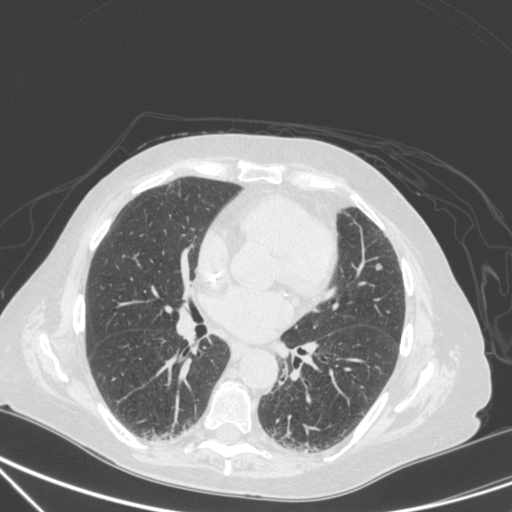
One axial slice (159 of 350, counting up from the lowest) of a chest CT acquired at 120 kVp with the C kernel; the image is 371 mm wide and the slice is 1.50 mm thick.
Pulmonary nodule, outlined by all four readers. Box on this slice left=374, top=263, right=383, bottom=271, the union of the readers' outlines on this slice; longest diameter on this slice 5.6 mm on average over the four outlines (3.6–7.2 mm). Ratings, by the readers' most common answer with dissent counted, for the whole nodule: most readers (three of four) put texture at 5/5 (solid), others 4/5 (one); margin 4/5 by three of four readers; the rest gave 5/5 (circumscribed) (one); sphericity split among the readers: 3/5 (ovoid) (two), 4/5 (two); calcification absent from all four readers; internal structure soft tissue, all four readers agreeing; subtlety 5/5 from all four readers; malignancy likelihood 2/5 by two of four readers; the rest gave 4/5 (one), 5/5 (one). Scale key (1–5): texture non-solid→solid, margin indistinct→circumscribed, sphericity linear→round, subtlety extremely subtle→obvious, malignancy likelihood highly unlikely→highly suspicious of cancer. Box edges are in pixels from the top-left corner of the image.